Axial slice 134 of 268 of a chest CT (slice 1 is the lowest), reconstructed with the BONE kernel at 120 kVp; 1.25 mm slice thickness and 380 mm image width.
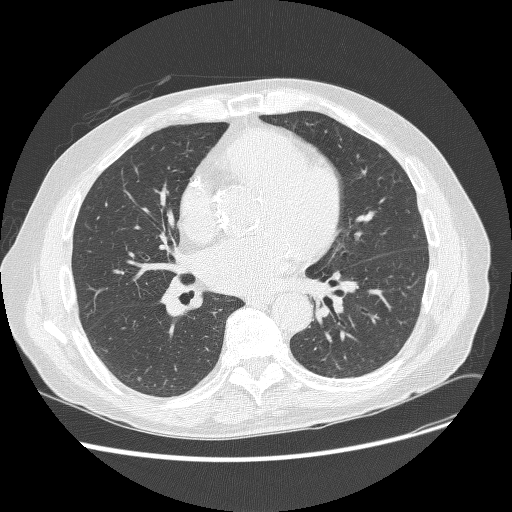
None of the four readers outlined a nodule of 3 mm or more on this slice.